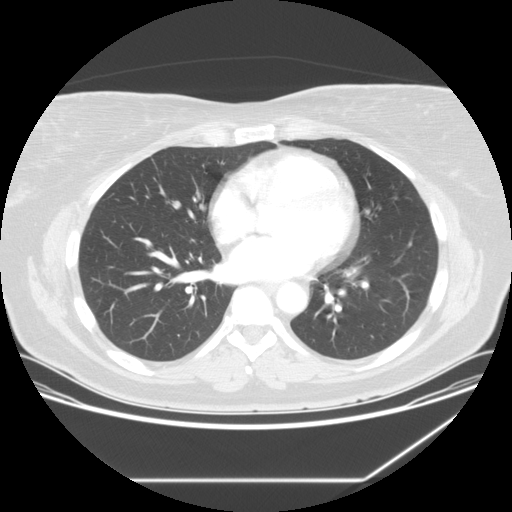
Chest CT, axial plane, 120 kVp, kernel STANDARD. Slice 61/133 from the bottom of the scan; thickness 2.50 mm; image width 400 mm.
This slice carries no reader outline of a nodule 3 mm or larger.